Axial slice 70 of 238 of a chest CT (slice 1 is the lowest), reconstructed with the STANDARD kernel at 120 kVp; 1.25 mm slice thickness and 380 mm image width.
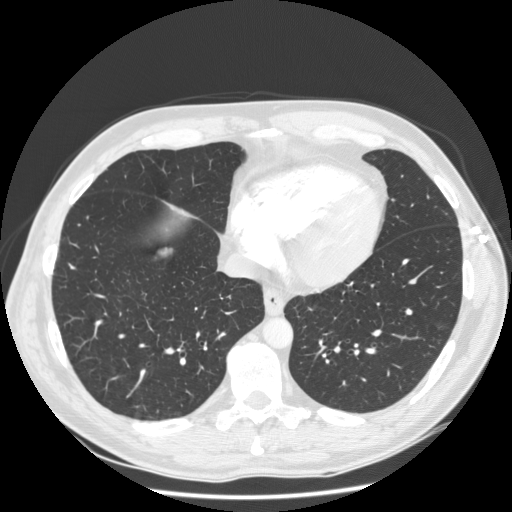
Pulmonary nodule at left=156, top=245, right=176, bottom=259 (box = the union of the readers' outlines on this slice), outlined by three of the four readers; longest diameter on this slice 11.5–15.3 mm across the three outlines. The readers' ratings, as ranges where they differ, for the whole nodule: texture 5/5 (solid), all three readers agreeing; margin from 2/5 to 4/5 across the three readers; sphericity 3/5 (ovoid) from all three readers; calcification absent, all three readers agreeing; internal structure soft tissue, all three readers agreeing; subtlety from 3/5 to 5/5 across the three readers; malignancy likelihood rated between 2 and 4 out of 5 by the three readers. Scale key (1–5): texture non-solid→solid, margin indistinct→circumscribed, sphericity linear→round, subtlety extremely subtle→obvious, malignancy likelihood highly unlikely→highly suspicious of cancer. Box edges are in pixels from the top-left corner of the image.